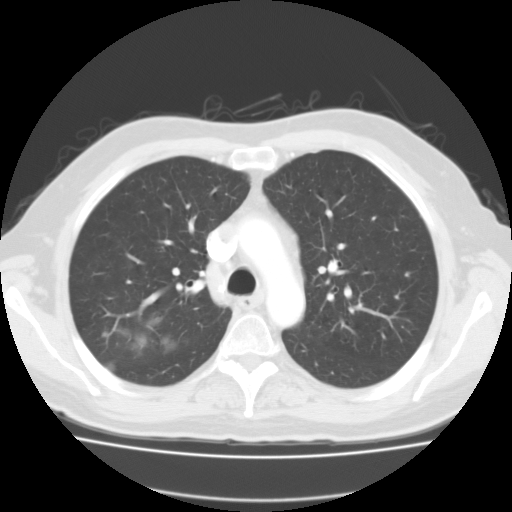
Chest CT, axial plane, 135 kVp, kernel FC01. Slice 91/127 from the bottom of the scan; thickness 3.00 mm; image width 384 mm.
Pulmonary nodule at left=102, top=332, right=110, bottom=338 (box = the union of the readers' outlines on this slice), outlined by two of the four readers; longest diameter on this slice 5.7 mm on average over the two outlines (4.4–7.1 mm). The readers' prevailing ratings and who disagreed, for the whole nodule: texture split among the readers: 2/5 (one), 5/5 (solid) (one); margin split among the readers: 2/5 (one), 3/5 (one); sphericity split among the readers: 3/5 (ovoid) (one), 4/5 (one); calcification absent from both readers; internal structure soft tissue from both readers; subtlety split among the readers: 2/5 (one), 4/5 (one); malignancy likelihood 3/5 from both readers. Scale key (1–5): texture non-solid→solid, margin indistinct→circumscribed, sphericity linear→round, subtlety extremely subtle→obvious, malignancy likelihood highly unlikely→highly suspicious of cancer. Box edges are in pixels from the top-left corner of the image.